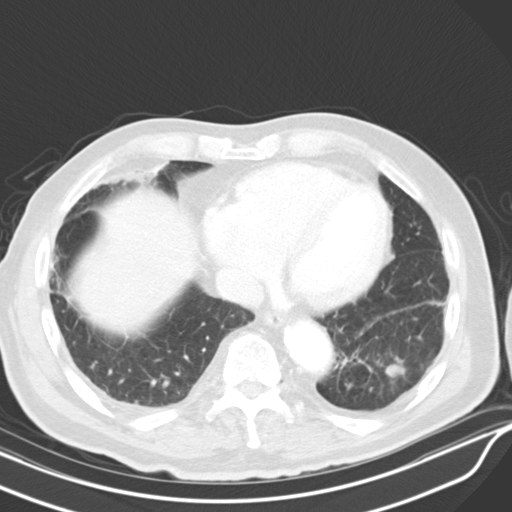
Axial chest CT slice 209 of 319 (counted from the lowest slice); tube voltage 130 kVp, convolution kernel B30s; slices 4.00 mm thick, image width 373 mm.
Pulmonary nodule outlined by all four readers; box left=384, top=364, right=405, bottom=378 (the union of the readers' outlines on this slice); longest diameter on this slice 14.7 mm on average over the four outlines (13.3–15.6 mm). The readers' prevailing ratings and who disagreed, for the whole nodule: most readers (three of four) put texture at 5/5 (solid), others 3/5 (part-solid) (one); margin 2/5 by two of four readers; the rest gave 3/5 (one), 4/5 (one); sphericity 3/5 (ovoid) by two of four readers; the rest gave 2/5 (one), 4/5 (one); calcification absent from all four readers; internal structure soft tissue, all four readers agreeing; subtlety split among the readers: 4/5 (two), 5/5 (two); malignancy likelihood split among the readers: 3/5 (two), 4/5 (two). Scale key (1–5): texture non-solid→solid, margin indistinct→circumscribed, sphericity linear→round, subtlety extremely subtle→obvious, malignancy likelihood highly unlikely→highly suspicious of cancer. Box edges are in pixels from the top-left corner of the image.